Chest CT, axial plane, 135 kVp, kernel FC01. Slice 76/105 from the bottom of the scan; thickness 3.00 mm; image width 336 mm.
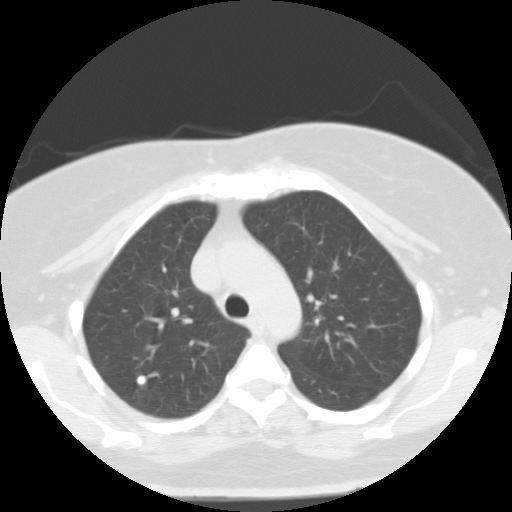
Pulmonary nodule at left=136, top=374, right=148, bottom=386 (box = the union of the readers' outlines on this slice), outlined by all four readers; longest diameter on this slice 7.0 mm on average over the four outlines (6.5–8.5 mm). Ratings, by the readers' most common answer with dissent counted, for the whole nodule: texture 5/5 (solid) from all four readers; margin 5/5 (circumscribed), all four readers agreeing; sphericity 5/5 (round) from all four readers; calcification solid calcification, all four readers agreeing; internal structure soft tissue from all four readers; subtlety split among the readers: 4/5 (two), 5/5 (two); malignancy likelihood 1/5 from all four readers. Scale key (1–5): texture non-solid→solid, margin indistinct→circumscribed, sphericity linear→round, subtlety extremely subtle→obvious, malignancy likelihood highly unlikely→highly suspicious of cancer. Box edges are in pixels from the top-left corner of the image.